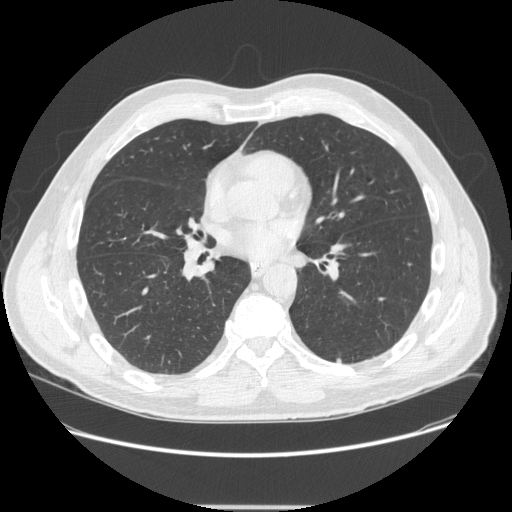
Slice 269/548 of a chest CT, counting up from the lowest; image width 400 mm, slice thickness 1.25 mm. Pulmonary nodule outlined by three of the four readers; box left=335, top=358, right=341, bottom=364 (the union of the readers' outlines on this slice); median longest diameter on this slice 5.6 mm (readers' outlines 4.4–5.6 mm). Median ratings and the readers' spread, for the whole nodule: texture 5/5 (solid) from all three readers; margin 5/5 (circumscribed) at the median of three readers, spread 4/5 to 5/5 (circumscribed); median sphericity 4/5 (readers ranged 3/5 (ovoid) to 4/5); calcification absent, all three readers agreeing; internal structure soft tissue, all three readers agreeing; median subtlety 4/5 (readers ranged 2–5); malignancy likelihood 3/5 at the median of three readers, spread 2–3. Scale key (1–5): texture non-solid→solid, margin indistinct→circumscribed, sphericity linear→round, subtlety extremely subtle→obvious, malignancy likelihood highly unlikely→highly suspicious of cancer. Box edges are in pixels from the top-left corner of the image.
Acquired at 120 kVp and reconstructed with the STANDARD kernel.